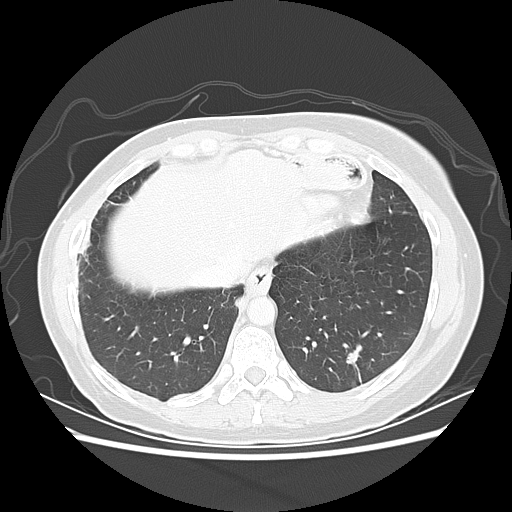
One axial slice (55 of 133, counting up from the lowest) of a chest CT acquired at 120 kVp with the LUNG kernel; the image is 360 mm wide and the slice is 2.50 mm thick.
Pulmonary nodule, outlined by all four readers. Box on this slice left=346, top=350, right=359, bottom=364, the union of the readers' outlines on this slice; the four outlines give a longest diameter on this slice between 11.5 and 12.4 mm. The readers' ratings, as ranges where they differ, for the whole nodule: texture from 4/5 to 5/5 (solid) across the four readers; margin from 3/5 to 4/5 across the four readers; sphericity from 3/5 (ovoid) to 5/5 (round) across the four readers; calcification absent from all four readers; internal structure soft tissue from all four readers; subtlety from 4/5 to 5/5 across the four readers; malignancy likelihood rated between 3 and 4 out of 5 by the four readers. Scale key (1–5): texture non-solid→solid, margin indistinct→circumscribed, sphericity linear→round, subtlety extremely subtle→obvious, malignancy likelihood highly unlikely→highly suspicious of cancer. Box edges are in pixels from the top-left corner of the image.